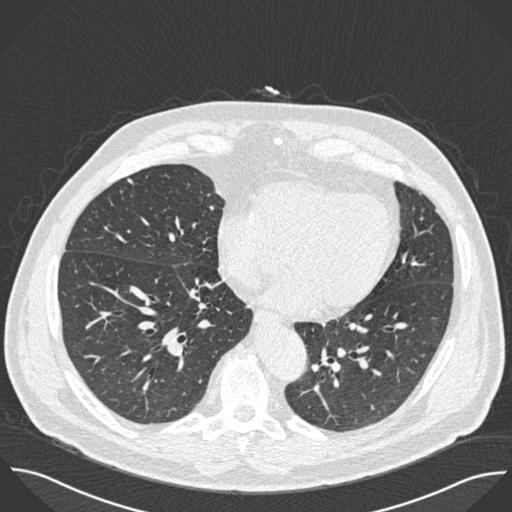
Axial slice 227 of 493 of a chest CT (slice 1 is the lowest), reconstructed with the B30f kernel at 120 kVp; 0.75 mm slice thickness and 390 mm image width.
Pulmonary nodule, outlined by three of the four readers. Box on this slice left=127, top=178, right=133, bottom=184, the union of the readers' outlines on this slice; median longest diameter on this slice 5.9 mm (readers' outlines 5.1–5.9 mm). Ratings, median across the readers with their spread, for the whole nodule: texture 5/5 (solid), all three readers agreeing; median margin 4/5 (readers ranged 1/5 (indistinct) to 5/5 (circumscribed)); sphericity 4/5 at the median of three readers, spread 3/5 (ovoid) to 4/5; calcification absent from all three readers; internal structure soft tissue, all three readers agreeing; subtlety 5/5 at the median of three readers, spread 3–5; malignancy likelihood 3/5, all three readers agreeing. Scale key (1–5): texture non-solid→solid, margin indistinct→circumscribed, sphericity linear→round, subtlety extremely subtle→obvious, malignancy likelihood highly unlikely→highly suspicious of cancer. Box edges are in pixels from the top-left corner of the image.